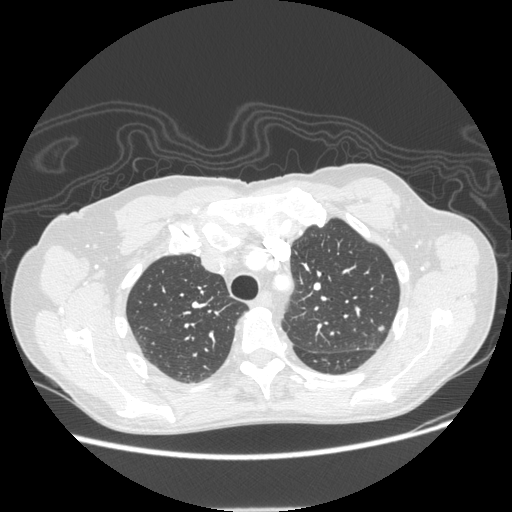
Chest CT, axial plane, 120 kVp, kernel STANDARD. Slice 171/232 from the bottom of the scan; thickness 1.25 mm; image width 380 mm.
Pulmonary nodule at left=377, top=324, right=385, bottom=332 (box = the union of the readers' outlines on this slice), outlined by three of the four readers; longest diameter on this slice 5.4–6.6 mm across the three outlines. The readers' ratings, as ranges where they differ, for the whole nodule: texture from 4/5 to 5/5 (solid) across the three readers; margin from 4/5 to 5/5 (circumscribed) across the three readers; sphericity from 4/5 to 5/5 (round) across the three readers; calcification absent, all three readers agreeing; internal structure soft tissue, all three readers agreeing; subtlety from 2/5 to 4/5 across the three readers; malignancy likelihood 3/5, all three readers agreeing. Scale key (1–5): texture non-solid→solid, margin indistinct→circumscribed, sphericity linear→round, subtlety extremely subtle→obvious, malignancy likelihood highly unlikely→highly suspicious of cancer. Box edges are in pixels from the top-left corner of the image.